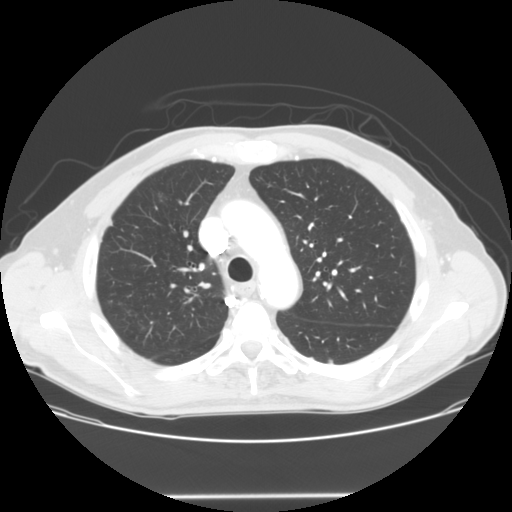
One axial slice (94 of 128, counting up from the lowest) of a chest CT acquired at 120 kVp with the STANDARD kernel; the image is 380 mm wide and the slice is 2.50 mm thick.
Pulmonary nodule, outlined by one of the four readers. Box on this slice left=328, top=358, right=333, bottom=364, that reader's outline on this slice; longest diameter on this slice 5.4 mm. That reader's ratings, for the whole nodule: texture 5/5 (solid); margin 5/5 (circumscribed); sphericity 3/5 (ovoid); calcification absent; internal structure soft tissue; subtlety 3/5; malignancy likelihood 2/5. Scale key (1–5): texture non-solid→solid, margin indistinct→circumscribed, sphericity linear→round, subtlety extremely subtle→obvious, malignancy likelihood highly unlikely→highly suspicious of cancer. Box edges are in pixels from the top-left corner of the image.